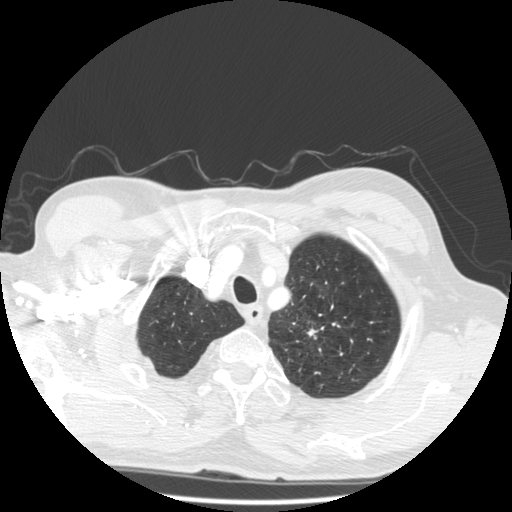
Axial slice 441 of 501 of a chest CT (slice 1 is the lowest), reconstructed with the STANDARD kernel at 140 kVp; 1.25 mm slice thickness and 360 mm image width.
Pulmonary nodule, outlined by three of the four readers, two of them on this slice. Box on this slice left=307, top=328, right=319, bottom=337, the union of the readers' outlines on this slice; longest diameter on this slice 7.8 mm on average over the two outlines (6.7–8.9 mm). Ratings, by the readers' most common answer with dissent counted, for the whole nodule: most readers (two of three) put texture at 5/5 (solid), others 4/5 (one); margin split among the readers: 1/5 (indistinct) (one), 3/5 (one), 5/5 (circumscribed) (one); sphericity split among the readers: 2/5 (one), 3/5 (ovoid) (one), 5/5 (round) (one); calcification absent from all three readers; internal structure soft tissue, all three readers agreeing; subtlety 5/5, all three readers agreeing; most readers (two of three) put malignancy likelihood at 5/5, others 4/5 (one). Scale key (1–5): texture non-solid→solid, margin indistinct→circumscribed, sphericity linear→round, subtlety extremely subtle→obvious, malignancy likelihood highly unlikely→highly suspicious of cancer. Box edges are in pixels from the top-left corner of the image.